Chest CT, axial plane, 120 kVp, kernel STANDARD. Slice 342/557 from the bottom of the scan; thickness 1.25 mm; image width 360 mm.
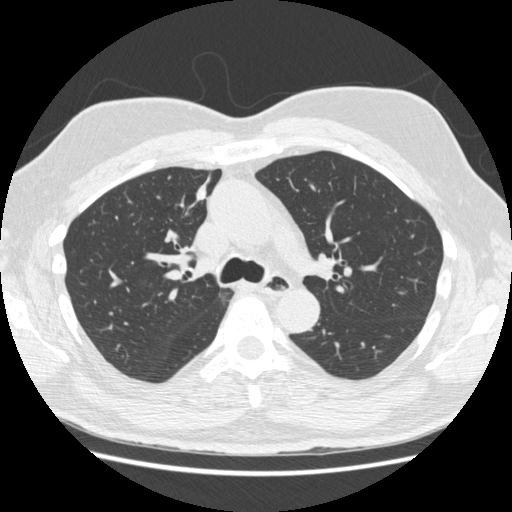
Pulmonary nodule, outlined by all four readers. Box on this slice left=195, top=184, right=207, bottom=201, the union of the readers' outlines on this slice; the four outlines give a longest diameter on this slice between 11.0 and 13.3 mm. The readers' ratings, as ranges where they differ, for the whole nodule: texture 5/5 (solid) from all four readers; margin from 4/5 to 5/5 (circumscribed) across the four readers; sphericity 3/5 (ovoid), all four readers agreeing; calcification absent, all four readers agreeing; internal structure soft tissue, all four readers agreeing; subtlety 3–5/5 (the readers disagree); malignancy likelihood from 1/5 to 4/5 across the four readers. Scale key (1–5): texture non-solid→solid, margin indistinct→circumscribed, sphericity linear→round, subtlety extremely subtle→obvious, malignancy likelihood highly unlikely→highly suspicious of cancer. Box edges are in pixels from the top-left corner of the image.